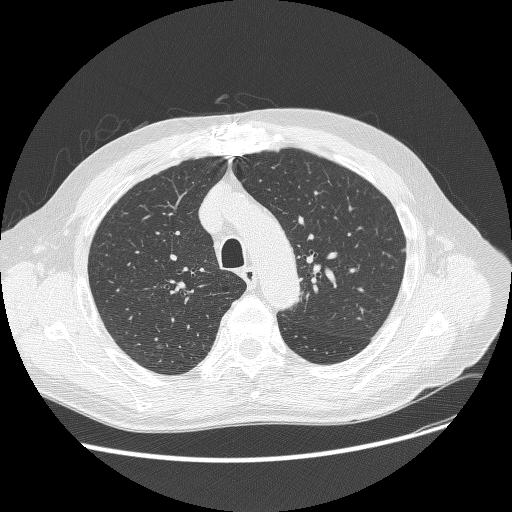
Axial slice 204 of 268 of a chest CT (slice 1 is the lowest), reconstructed with the BONE kernel at 120 kVp; 1.25 mm slice thickness and 380 mm image width.
Pulmonary nodule, outlined by three of the four readers. Box on this slice left=156, top=345, right=163, bottom=349, the union of the readers' outlines on this slice; longest diameter on this slice 4.5 mm on average over the three outlines (3.3–5.4 mm). The readers' prevailing ratings and who disagreed, for the whole nodule: texture 1/5 (non-solid), all three readers agreeing; margin split among the readers: 1/5 (indistinct) (one), 2/5 (one), 3/5 (one); most readers (two of three) put sphericity at 3/5 (ovoid), others 5/5 (round) (one); calcification absent, all three readers agreeing; internal structure soft tissue from all three readers; subtlety 2/5 by two of three readers; the rest gave 1/5 (one); malignancy likelihood 3/5, all three readers agreeing. Scale key (1–5): texture non-solid→solid, margin indistinct→circumscribed, sphericity linear→round, subtlety extremely subtle→obvious, malignancy likelihood highly unlikely→highly suspicious of cancer. Box edges are in pixels from the top-left corner of the image.